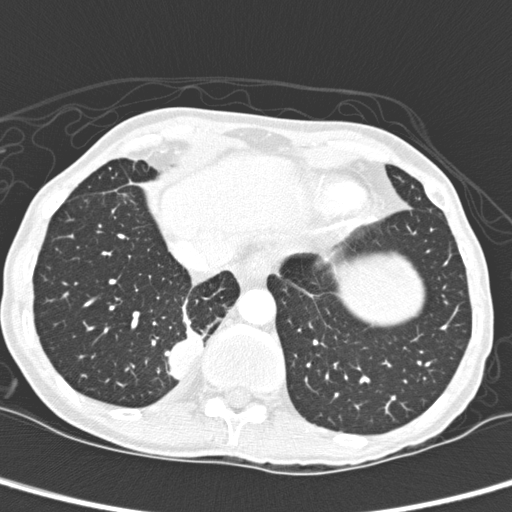
This is axial slice 56 of 280 (slice 1 is the lowest) of a chest CT; the image is 289 mm wide and the slice is 1.00 mm thick. Pulmonary nodule, outlined by two of the four readers. Box on this slice left=169, top=327, right=203, bottom=380, the union of the readers' outlines on this slice; longest diameter on this slice 29.9 mm on average over the two outlines (29.3–30.6 mm). Ratings, by the readers' most common answer with dissent counted, for the whole nodule: texture 5/5 (solid), both readers agreeing; margin 4/5 from both readers; sphericity 3/5 (ovoid) from both readers; calcification absent from both readers; internal structure soft tissue, both readers agreeing; subtlety 5/5, both readers agreeing; malignancy likelihood split among the readers: 2/5 (one), 3/5 (one). Scale key (1–5): texture non-solid→solid, margin indistinct→circumscribed, sphericity linear→round, subtlety extremely subtle→obvious, malignancy likelihood highly unlikely→highly suspicious of cancer. Box edges are in pixels from the top-left corner of the image.
Tube voltage 120 kVp; convolution kernel D.